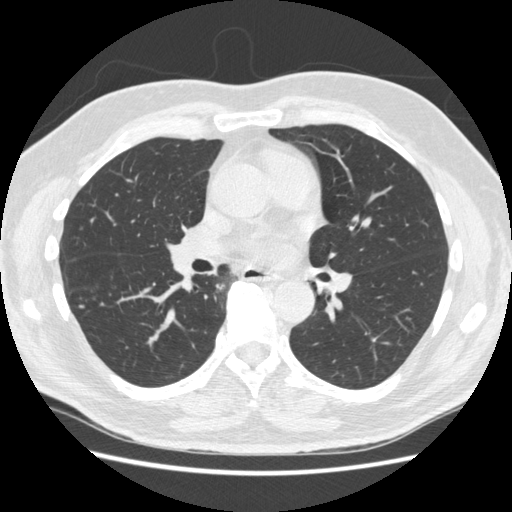
Axial chest CT slice 273 of 557 (counted from the lowest slice); 1.25 mm thick, image width 360 mm. Pulmonary nodule outlined by two of the four readers; box left=79, top=304, right=86, bottom=309 (the union of the readers' outlines on this slice); median longest diameter on this slice 5.0 mm (readers' outlines 5.0 mm). Ratings, median across the readers with their spread, for the whole nodule: texture 5/5 (solid) from both readers; margin 5/5 (circumscribed) from both readers; median sphericity 4.5/5 (readers ranged 4/5 to 5/5 (round)); calcification absent from both readers; internal structure soft tissue, both readers agreeing; median subtlety 2.5/5 (readers ranged 1–4); malignancy likelihood 2.5/5 at the median of two readers, spread 2–3. Scale key (1–5): texture non-solid→solid, margin indistinct→circumscribed, sphericity linear→round, subtlety extremely subtle→obvious, malignancy likelihood highly unlikely→highly suspicious of cancer. Box edges are in pixels from the top-left corner of the image.
Tube voltage 120 kVp; convolution kernel STANDARD.